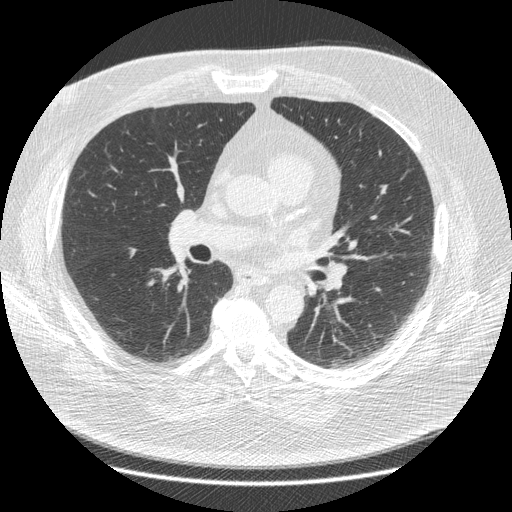
Axial chest CT slice 223 of 426 (counted from the lowest slice); 1.25 mm thick, image width 380 mm. Pulmonary nodule at left=128, top=247, right=137, bottom=259 (box = the union of the readers' outlines on this slice), outlined by two of the four readers; median longest diameter on this slice 8.9 mm (readers' outlines 8.7–9.1 mm). Ratings, median across the readers with their spread, for the whole nodule: texture 5/5 (solid), both readers agreeing; median margin 4.5/5 (readers ranged 4/5 to 5/5 (circumscribed)); sphericity 3/5 (ovoid) from both readers; calcification absent from both readers; internal structure soft tissue from both readers; subtlety 3/5 from both readers; malignancy likelihood 2/5 from both readers. Scale key (1–5): texture non-solid→solid, margin indistinct→circumscribed, sphericity linear→round, subtlety extremely subtle→obvious, malignancy likelihood highly unlikely→highly suspicious of cancer. Box edges are in pixels from the top-left corner of the image.
Tube voltage 120 kVp; convolution kernel STANDARD.